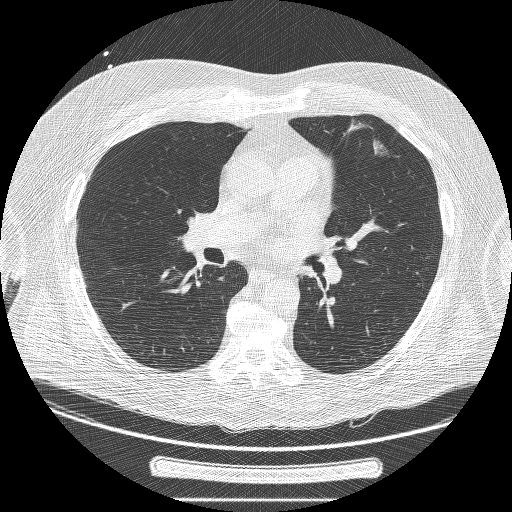
One axial slice (124 of 239, counting up from the lowest) of a chest CT acquired at 120 kVp with the BONE kernel; the image is 407 mm wide and the slice is 1.25 mm thick.
Pulmonary nodule, outlined by two of the four readers. Box on this slice left=346, top=117, right=391, bottom=158, the union of the readers' outlines on this slice; longest diameter on this slice 41.0 mm on average over the two outlines (37.1–45.0 mm). Ratings, by the readers' most common answer with dissent counted, for the whole nodule: texture split among the readers: 3/5 (part-solid) (one), 5/5 (solid) (one); margin split among the readers: 1/5 (indistinct) (one), 3/5 (one); sphericity split among the readers: 1/5 (linear) (one), 3/5 (ovoid) (one); calcification absent, both readers agreeing; internal structure soft tissue from both readers; subtlety 5/5, both readers agreeing; malignancy likelihood 5/5 from both readers. Scale key (1–5): texture non-solid→solid, margin indistinct→circumscribed, sphericity linear→round, subtlety extremely subtle→obvious, malignancy likelihood highly unlikely→highly suspicious of cancer. Box edges are in pixels from the top-left corner of the image.